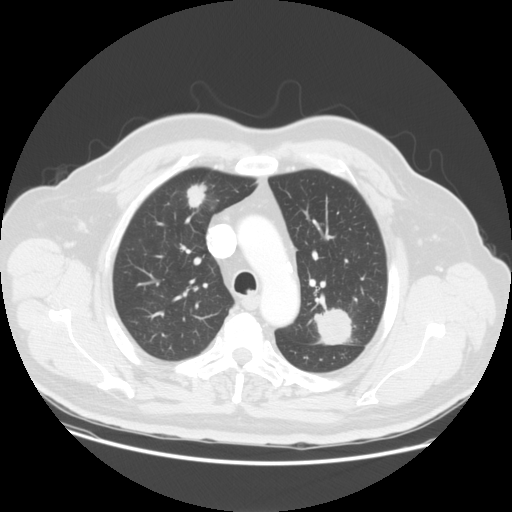
One axial slice (114 of 149, counting up from the lowest) of a chest CT acquired at 120 kVp with the STANDARD kernel; the image is 400 mm wide and the slice is 2.50 mm thick.
Two pulmonary nodules on this slice, listed from the image's left to its right. (1) Pulmonary nodule at left=186, top=181, right=208, bottom=211 (box = the union of the readers' outlines on this slice), outlined by all four readers; median longest diameter on this slice 23.1 mm (readers' outlines 22.4–23.4 mm). Median ratings and the readers' spread, for the whole nodule: texture 4.5/5 at the median of four readers, spread 1/5 (non-solid) to 5/5 (solid); margin 4/5 from all four readers; sphericity 3/5 (ovoid) at the median of four readers, spread 3/5 (ovoid) to 5/5 (round); calcification absent, all four readers agreeing; internal structure soft tissue, all four readers agreeing; subtlety 5/5, all four readers agreeing; median malignancy likelihood 5/5 (readers ranged 4–5). (2) Pulmonary nodule at left=315, top=307, right=352, bottom=345 (box = the union of the readers' outlines on this slice), outlined by three of the four readers; median longest diameter on this slice 34.2 mm (readers' outlines 33.4–34.7 mm). Median ratings and the readers' spread, for the whole nodule: texture 5/5 (solid), all three readers agreeing; median margin 4/5 (readers ranged 4/5 to 5/5 (circumscribed)); sphericity 4/5 at the median of three readers, spread 4/5 to 5/5 (round); calcification absent, all three readers agreeing; internal structure soft tissue from all three readers; subtlety 5/5, all three readers agreeing; malignancy likelihood 5/5 at the median of three readers, spread 4–5. Scale key (1–5): texture non-solid→solid, margin indistinct→circumscribed, sphericity linear→round, subtlety extremely subtle→obvious, malignancy likelihood highly unlikely→highly suspicious of cancer. Box edges are in pixels from the top-left corner of the image.